Axial slice 142 of 236 of a chest CT (slice 1 is the lowest), reconstructed with the BONE kernel at 120 kVp; 1.25 mm slice thickness and 360 mm image width.
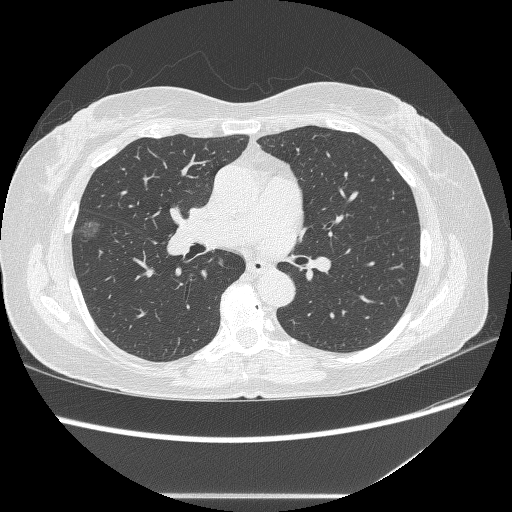
Pulmonary nodule, outlined by all four readers. Box on this slice left=75, top=218, right=102, bottom=241, the union of the readers' outlines on this slice; median longest diameter on this slice 16.6 mm (readers' outlines 14.2–20.0 mm). Median ratings and the readers' spread, for the whole nodule: texture 1/5 (non-solid), all four readers agreeing; margin 1/5 (indistinct) at the median of four readers, spread 1/5 (indistinct) to 4/5; median sphericity 4/5 (readers ranged 4/5 to 5/5 (round)); calcification absent from all four readers; internal structure soft tissue from all four readers; subtlety 4/5 at the median of four readers, spread 3–5; median malignancy likelihood 4/5 (readers ranged 3–4). Scale key (1–5): texture non-solid→solid, margin indistinct→circumscribed, sphericity linear→round, subtlety extremely subtle→obvious, malignancy likelihood highly unlikely→highly suspicious of cancer. Box edges are in pixels from the top-left corner of the image.